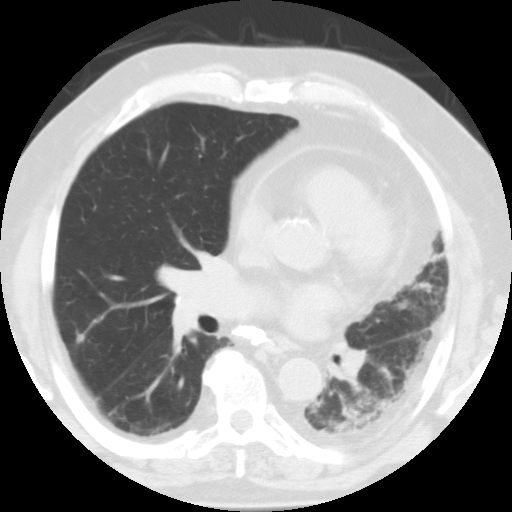
Axial chest CT slice 62 of 113 (counted from the lowest slice); 3.00 mm thick, image width 326 mm. Pulmonary nodule outlined by three of the four readers, two of them on this slice; box left=75, top=332, right=85, bottom=344 (the union of the readers' outlines on this slice); longest diameter on this slice 7.7 mm on average over the two outlines (7.4–7.9 mm). Ratings, by the readers' most common answer with dissent counted, for the whole nodule: most readers (two of three) put texture at 5/5 (solid), others 4/5 (one); margin 5/5 (circumscribed) by two of three readers; the rest gave 1/5 (indistinct) (one); most readers (two of three) put sphericity at 4/5, others 3/5 (ovoid) (one); calcification solid calcification from all three readers; internal structure soft tissue from all three readers; most readers (two of three) put subtlety at 5/5, others 4/5 (one); malignancy likelihood 1/5 from all three readers. Scale key (1–5): texture non-solid→solid, margin indistinct→circumscribed, sphericity linear→round, subtlety extremely subtle→obvious, malignancy likelihood highly unlikely→highly suspicious of cancer. Box edges are in pixels from the top-left corner of the image.
Tube voltage 135 kVp; convolution kernel FC01.